Axial chest CT slice 139 of 238 (counted from the lowest slice); tube voltage 120 kVp, convolution kernel LUNG; slices 1.25 mm thick, image width 380 mm.
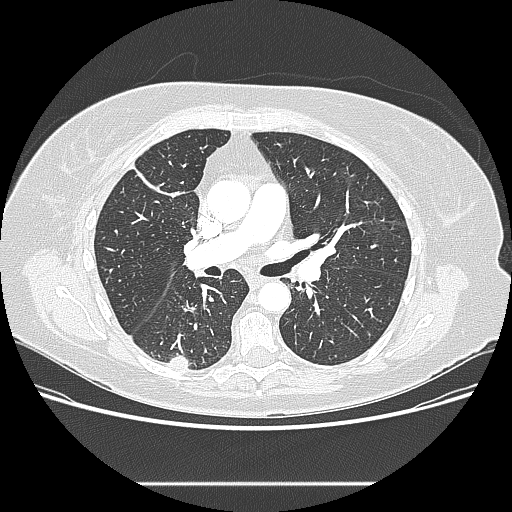
Pulmonary nodule at left=168, top=355, right=189, bottom=371 (box = the union of the readers' outlines on this slice), outlined by all four readers; median longest diameter on this slice 14.7 mm (readers' outlines 13.3–16.2 mm). Ratings, median across the readers with their spread, for the whole nodule: texture 5/5 (solid) from all four readers; margin 5/5 (circumscribed) at the median of four readers, spread 4/5 to 5/5 (circumscribed); sphericity 5/5 (round) at the median of four readers, spread 3/5 (ovoid) to 5/5 (round); calcification absent, all four readers agreeing; internal structure soft tissue, all four readers agreeing; subtlety 4.5/5 at the median of four readers, spread 3–5; median malignancy likelihood 3/5 (readers ranged 2–4). Scale key (1–5): texture non-solid→solid, margin indistinct→circumscribed, sphericity linear→round, subtlety extremely subtle→obvious, malignancy likelihood highly unlikely→highly suspicious of cancer. Box edges are in pixels from the top-left corner of the image.